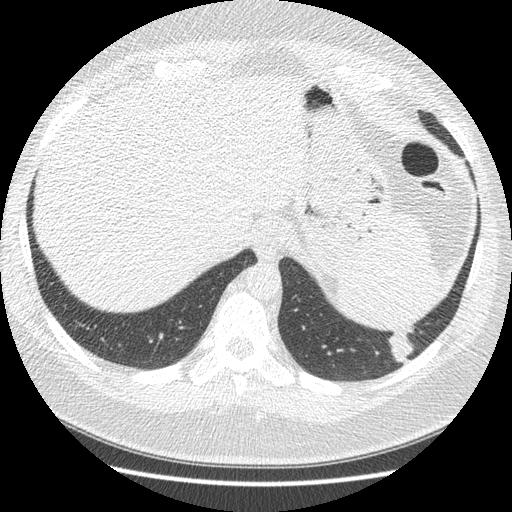
One axial slice (49 of 421, counting up from the lowest) of a chest CT acquired at 120 kVp with the STANDARD kernel; the image is 360 mm wide and the slice is 1.25 mm thick.
Pulmonary nodule, outlined four times (the source holds four more outlines, not used). Box on this slice left=388, top=325, right=414, bottom=365, the union of the readers' outlines on this slice; longest diameter on this slice 26.8 mm on average over the four outlines (23.6–29.0 mm). Ratings, by the readers' most common answer with dissent counted, for the whole nodule: texture 5/5 (solid) by three of four readers; the rest gave 4/5 (one); margin 4/5 by three of four readers; the rest gave 3/5 (one); sphericity 2/5 by two of four readers; the rest gave 3/5 (ovoid) (one), 4/5 (one); calcification absent, all four readers agreeing; internal structure soft tissue, all four readers agreeing; most readers (three of four) put subtlety at 5/5, others 4/5 (one); malignancy likelihood split among the readers: 2/5 (one), 3/5 (one), 4/5 (one), 5/5 (one). Scale key (1–5): texture non-solid→solid, margin indistinct→circumscribed, sphericity linear→round, subtlety extremely subtle→obvious, malignancy likelihood highly unlikely→highly suspicious of cancer. Box edges are in pixels from the top-left corner of the image.